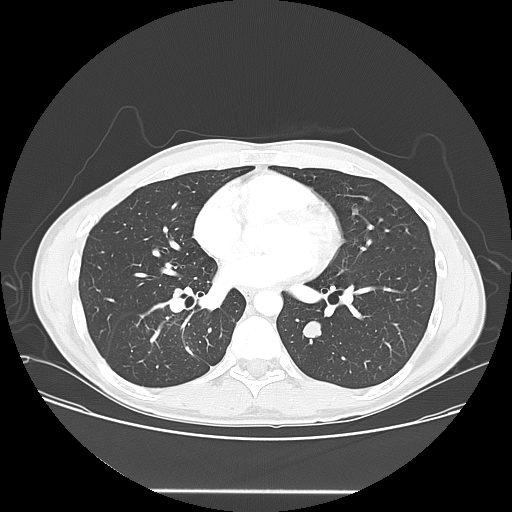
Axial chest CT slice 76 of 150 (counted from the lowest slice); tube voltage 120 kVp, convolution kernel LUNG; slices 2.50 mm thick, image width 400 mm.
Pulmonary nodule outlined by all four readers; box left=302, top=320, right=322, bottom=338 (the union of the readers' outlines on this slice); median longest diameter on this slice 16.4 mm (readers' outlines 16.1–17.1 mm). Ratings, median across the readers with their spread, for the whole nodule: texture 5/5 (solid) at the median of four readers, spread 4/5 to 5/5 (solid); median margin 4.5/5 (readers ranged 4/5 to 5/5 (circumscribed)); median sphericity 4/5 (readers ranged 3/5 (ovoid) to 5/5 (round)); calcification absent, all four readers agreeing; internal structure soft tissue from all four readers; subtlety 5/5 at the median of four readers, spread 3–5; malignancy likelihood 3.5/5 at the median of four readers, spread 2–5. Scale key (1–5): texture non-solid→solid, margin indistinct→circumscribed, sphericity linear→round, subtlety extremely subtle→obvious, malignancy likelihood highly unlikely→highly suspicious of cancer. Box edges are in pixels from the top-left corner of the image.